Axial slice 110 of 278 of a chest CT (slice 1 is the lowest), reconstructed with the B40s kernel at 130 kVp; 3.00 mm slice thickness and 500 mm image width.
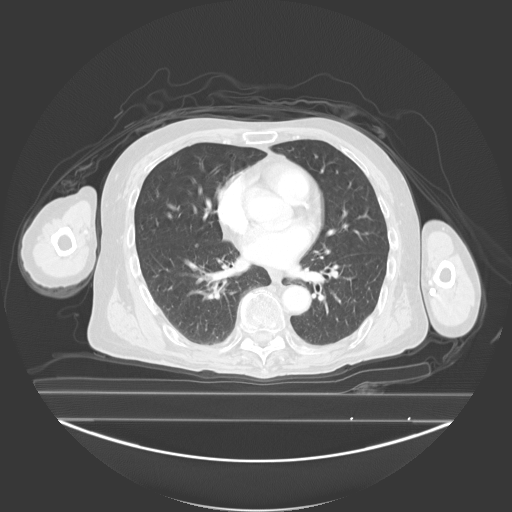
Pulmonary nodule outlined by three of the four readers; box left=195, top=243, right=199, bottom=248 (the union of the readers' outlines on this slice); longest diameter on this slice 4.7 mm on average over the three outlines (3.5–5.7 mm). Ratings, by the readers' most common answer with dissent counted, for the whole nodule: texture split among the readers: 1/5 (non-solid) (one), 3/5 (part-solid) (one), 5/5 (solid) (one); margin split among the readers: 3/5 (one), 4/5 (one), 5/5 (circumscribed) (one); sphericity 5/5 (round) from all three readers; calcification absent, all three readers agreeing; internal structure soft tissue, all three readers agreeing; subtlety split among the readers: 2/5 (one), 3/5 (one), 4/5 (one); malignancy likelihood 2/5 by two of three readers; the rest gave 3/5 (one). Scale key (1–5): texture non-solid→solid, margin indistinct→circumscribed, sphericity linear→round, subtlety extremely subtle→obvious, malignancy likelihood highly unlikely→highly suspicious of cancer. Box edges are in pixels from the top-left corner of the image.